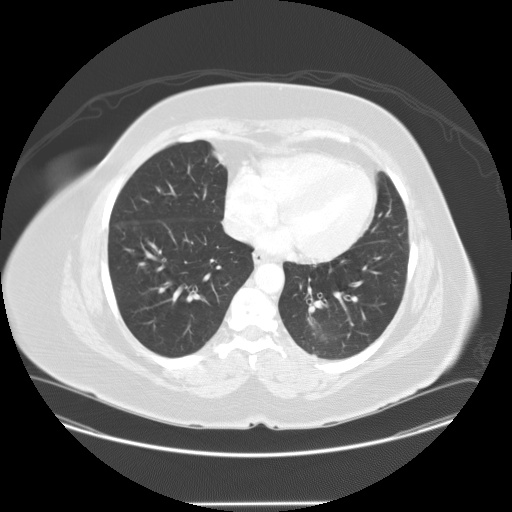
One axial slice (25 of 95, counting up from the lowest) of a chest CT acquired at 120 kVp with the STANDARD kernel; the image is 440 mm wide and the slice is 2.50 mm thick.
Pulmonary nodule at left=318, top=334, right=327, bottom=340 (box = the one reader's outline on this slice), outlined by all four readers, one of them on this slice; longest diameter on this slice 8.8 mm. The readers' ratings, as ranges where they differ, for the whole nodule: texture from 4/5 to 5/5 (solid) across the four readers; margin from 3/5 to 5/5 (circumscribed) across the four readers; sphericity from 3/5 (ovoid) to 5/5 (round) across the four readers; calcification absent, all four readers agreeing; internal structure soft tissue from all four readers; subtlety from 3/5 to 5/5 across the four readers; malignancy likelihood rated between 2 and 4 out of 5 by the four readers. Scale key (1–5): texture non-solid→solid, margin indistinct→circumscribed, sphericity linear→round, subtlety extremely subtle→obvious, malignancy likelihood highly unlikely→highly suspicious of cancer. Box edges are in pixels from the top-left corner of the image.